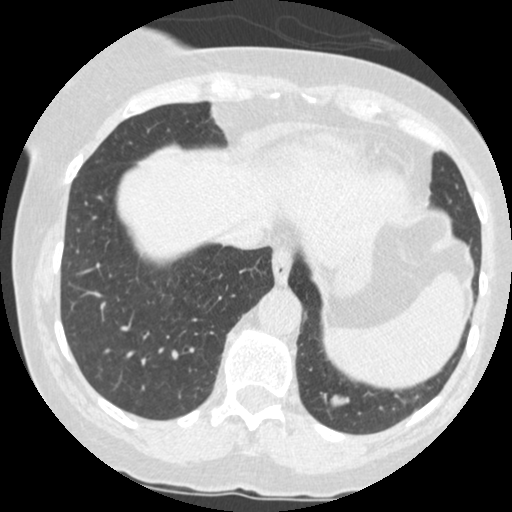
One axial slice (110 of 484, counting up from the lowest) of a chest CT acquired at 120 kVp with the STANDARD kernel; the image is 300 mm wide and the slice is 1.25 mm thick.
Pulmonary nodule, outlined by all four readers. Box on this slice left=330, top=394, right=349, bottom=408, the union of the readers' outlines on this slice; the four outlines give a longest diameter on this slice between 10.8 and 11.9 mm. The readers' ratings, as ranges where they differ, for the whole nodule: texture 5/5 (solid), all four readers agreeing; margin 5/5 (circumscribed), all four readers agreeing; sphericity from 3/5 (ovoid) to 5/5 (round) across the four readers; calcification absent from all four readers; internal structure soft tissue from all four readers; subtlety 5/5 from all four readers; malignancy likelihood from 2/5 to 5/5 across the four readers. Scale key (1–5): texture non-solid→solid, margin indistinct→circumscribed, sphericity linear→round, subtlety extremely subtle→obvious, malignancy likelihood highly unlikely→highly suspicious of cancer. Box edges are in pixels from the top-left corner of the image.